Axial chest CT slice 144 of 258 (counted from the lowest slice); tube voltage 120 kVp, convolution kernel STANDARD; slices 1.25 mm thick, image width 440 mm.
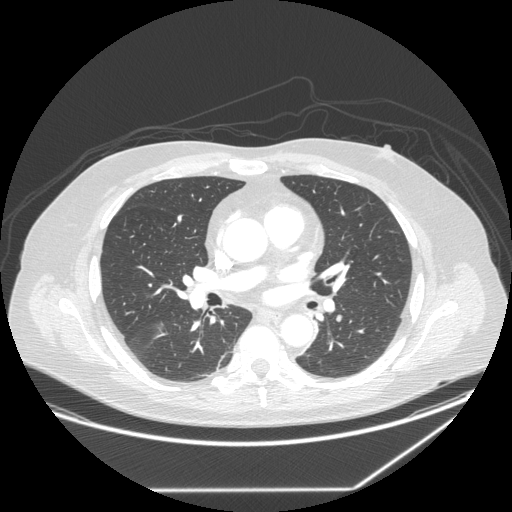
Pulmonary nodule, outlined by three of the four readers. Box on this slice left=336, top=314, right=342, bottom=322, the union of the readers' outlines on this slice; median longest diameter on this slice 7.4 mm (readers' outlines 6.9–7.7 mm). Median ratings and the readers' spread, for the whole nodule: texture 5/5 (solid), all three readers agreeing; margin 5/5 (circumscribed) at the median of three readers, spread 4/5 to 5/5 (circumscribed); median sphericity 4/5 (readers ranged 3/5 (ovoid) to 4/5); calcification absent, all three readers agreeing; internal structure soft tissue from all three readers; subtlety 3/5 at the median of three readers, spread 3–4; malignancy likelihood 3/5 at the median of three readers, spread 2–3. Scale key (1–5): texture non-solid→solid, margin indistinct→circumscribed, sphericity linear→round, subtlety extremely subtle→obvious, malignancy likelihood highly unlikely→highly suspicious of cancer. Box edges are in pixels from the top-left corner of the image.